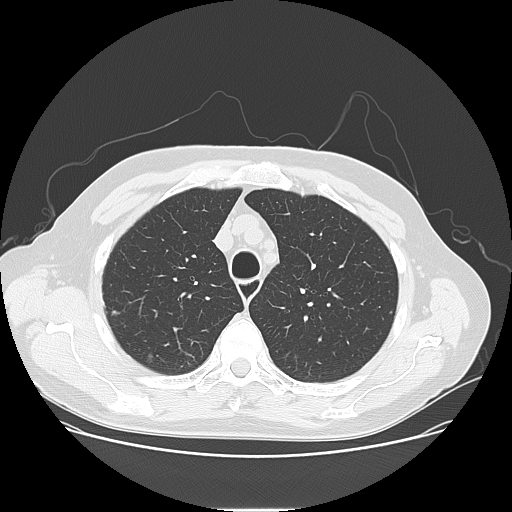
Slice 108/141 of a chest CT, counting up from the lowest; image width 390 mm, slice thickness 2.50 mm. Two pulmonary nodules are outlined on this slice; from the image's left to its right: (1) Pulmonary nodule, outlined by one of the four readers. Box on this slice left=111, top=310, right=120, bottom=316, that reader's outline on this slice; longest diameter on this slice 7.5 mm. Ratings by that reader, for the whole nodule: texture 3/5 (part-solid); margin 3/5; sphericity 2/5; calcification absent; internal structure soft tissue; subtlety 3/5; malignancy likelihood 3/5. (2) Pulmonary nodule at left=147, top=355, right=153, bottom=362 (box = the one reader's outline on this slice), outlined by all four readers, one of them on this slice; longest diameter on this slice 6.1 mm. Ratings, by the readers' most common answer with dissent counted, for the whole nodule: texture 5/5 (solid) from all four readers; margin split among the readers: 4/5 (two), 5/5 (circumscribed) (two); sphericity 3/5 (ovoid) by three of four readers; the rest gave 5/5 (round) (one); calcification absent, all four readers agreeing; internal structure soft tissue from all four readers; subtlety split among the readers: 2/5 (one), 3/5 (one), 4/5 (one), 5/5 (one); malignancy likelihood 3/5, all four readers agreeing. Scale key (1–5): texture non-solid→solid, margin indistinct→circumscribed, sphericity linear→round, subtlety extremely subtle→obvious, malignancy likelihood highly unlikely→highly suspicious of cancer. Box edges are in pixels from the top-left corner of the image.
Tube voltage 120 kVp; convolution kernel LUNG.